One axial slice (182 of 266, counting up from the lowest) of a chest CT acquired at 120 kVp with the D kernel; the image is 342 mm wide and the slice is 1.00 mm thick.
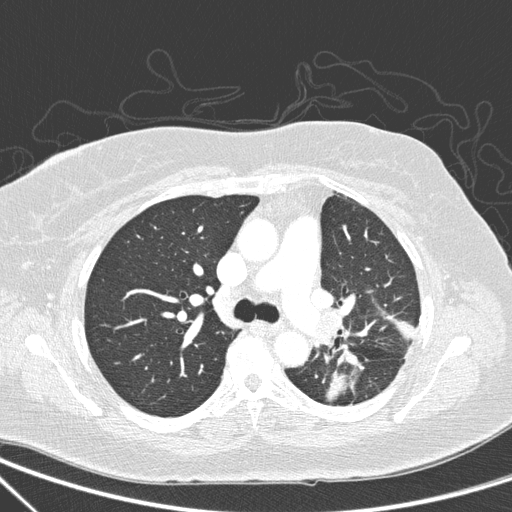
Pulmonary nodule at left=347, top=352, right=357, bottom=365 (box = that reader's outline on this slice), outlined by one of the four readers; longest diameter on this slice 11.0 mm. Ratings by that reader, for the whole nodule: texture 5/5 (solid); margin 3/5; sphericity 2/5; calcification absent; internal structure soft tissue; subtlety 3/5; malignancy likelihood 4/5. Scale key (1–5): texture non-solid→solid, margin indistinct→circumscribed, sphericity linear→round, subtlety extremely subtle→obvious, malignancy likelihood highly unlikely→highly suspicious of cancer. Box edges are in pixels from the top-left corner of the image.